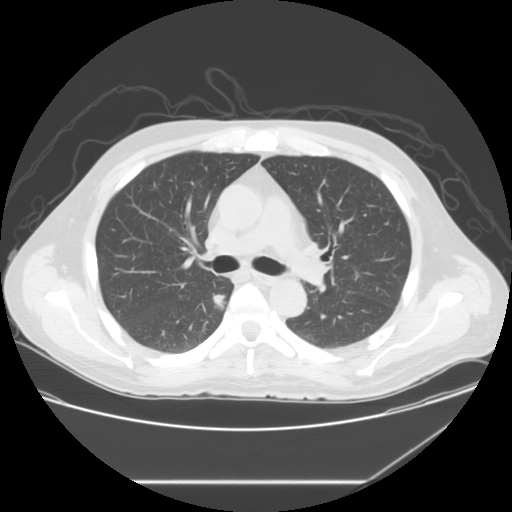
One axial slice (90 of 133, counting up from the lowest) of a chest CT acquired at 120 kVp with the STANDARD kernel; the image is 400 mm wide and the slice is 2.50 mm thick.
Pulmonary nodule, outlined by two of the four readers. Box on this slice left=212, top=295, right=226, bottom=310, the union of the readers' outlines on this slice; longest diameter on this slice 11.3–13.0 mm across the two outlines. The readers' ratings, as ranges where they differ, for the whole nodule: texture 5/5 (solid), both readers agreeing; margin from 3/5 to 4/5 across the two readers; sphericity from 3/5 (ovoid) to 4/5 across the two readers; calcification absent from both readers; internal structure soft tissue, both readers agreeing; subtlety 4–5/5 (the readers disagree); malignancy likelihood from 4/5 to 5/5 across the two readers. Scale key (1–5): texture non-solid→solid, margin indistinct→circumscribed, sphericity linear→round, subtlety extremely subtle→obvious, malignancy likelihood highly unlikely→highly suspicious of cancer. Box edges are in pixels from the top-left corner of the image.